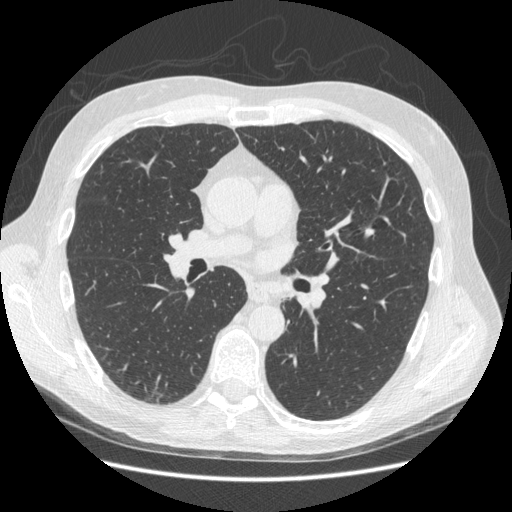
Axial slice 271 of 493 of a chest CT (slice 1 is the lowest), reconstructed with the STANDARD kernel at 120 kVp; 1.25 mm slice thickness and 380 mm image width.
None of the four readers outlined a nodule of 3 mm or more on this slice.